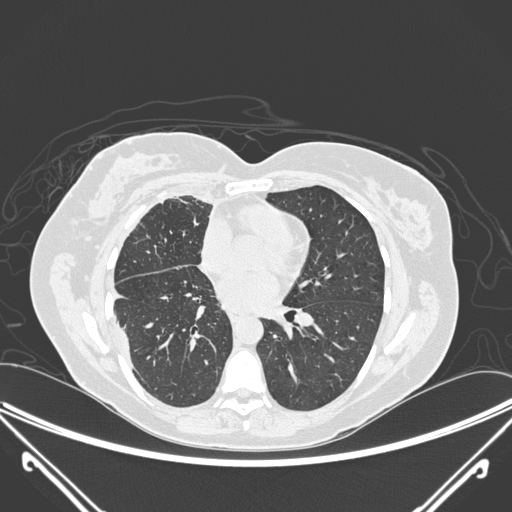
Axial chest CT slice 133 of 275 (counted from the lowest slice); tube voltage 120 kVp, convolution kernel D; slices 1.00 mm thick, image width 400 mm.
No nodule of 3 mm or larger was outlined by any of the four readers on this slice.